One axial slice (148 of 300, counting up from the lowest) of a chest CT acquired at 120 kVp with the D kernel; the image is 311 mm wide and the slice is 1.00 mm thick.
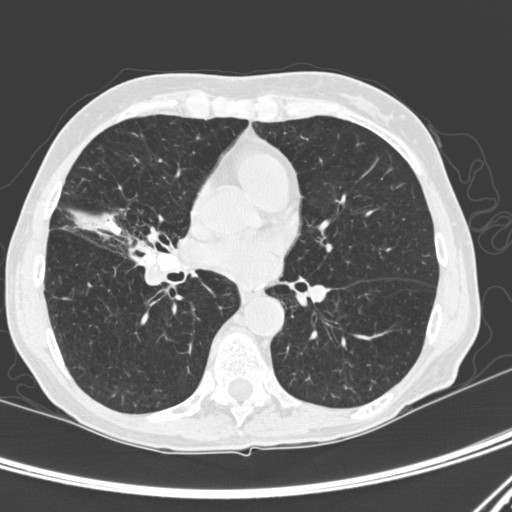
Pulmonary nodule, outlined by one of the four readers. Box on this slice left=107, top=221, right=115, bottom=230, that reader's outline on this slice; longest diameter on this slice 6.3 mm. Ratings by that reader, for the whole nodule: texture 5/5 (solid); margin 5/5 (circumscribed); sphericity 3/5 (ovoid); calcification solid calcification; internal structure soft tissue; subtlety 5/5; malignancy likelihood 1/5. Scale key (1–5): texture non-solid→solid, margin indistinct→circumscribed, sphericity linear→round, subtlety extremely subtle→obvious, malignancy likelihood highly unlikely→highly suspicious of cancer. Box edges are in pixels from the top-left corner of the image.